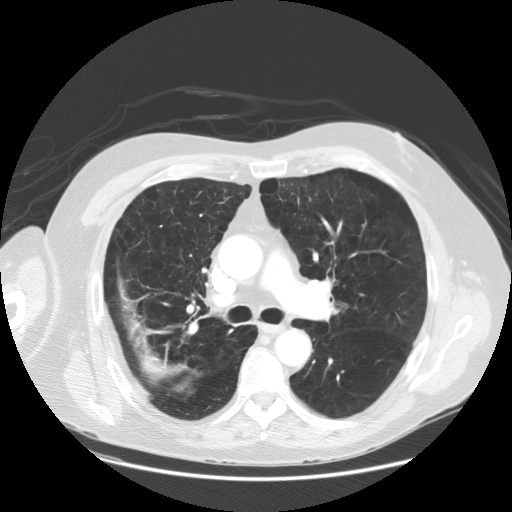
Axial slice 96 of 149 of a chest CT (slice 1 is the lowest), reconstructed with the STANDARD kernel at 120 kVp; 2.50 mm slice thickness and 420 mm image width.
No nodule 3 mm or larger was outlined here by any reader.